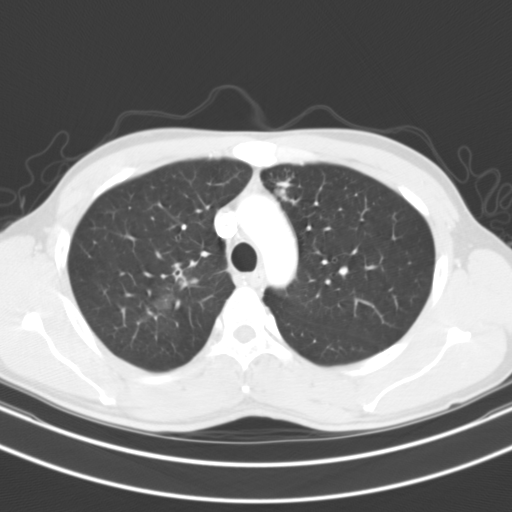
Axial slice 74 of 104 of a chest CT (slice 1 is the lowest), reconstructed with the B31s kernel at 130 kVp; 3.00 mm slice thickness and 326 mm image width.
Pulmonary nodule at left=275, top=179, right=290, bottom=200 (box = the union of the readers' outlines on this slice), outlined by three of the four readers; longest diameter on this slice 12.5–13.7 mm across the three outlines. Ratings across the readers, for the whole nodule: texture from 4/5 to 5/5 (solid) across the three readers; margin from 2/5 to 4/5 across the three readers; sphericity from 3/5 (ovoid) to 4/5 across the three readers; calcification absent, all three readers agreeing; internal structure soft tissue from all three readers; subtlety from 4/5 to 5/5 across the three readers; malignancy likelihood rated between 1 and 5 out of 5 by the three readers. Scale key (1–5): texture non-solid→solid, margin indistinct→circumscribed, sphericity linear→round, subtlety extremely subtle→obvious, malignancy likelihood highly unlikely→highly suspicious of cancer. Box edges are in pixels from the top-left corner of the image.